Axial slice 59 of 128 of a chest CT (slice 1 is the lowest), reconstructed with the STANDARD kernel at 120 kVp; 2.50 mm slice thickness and 380 mm image width.
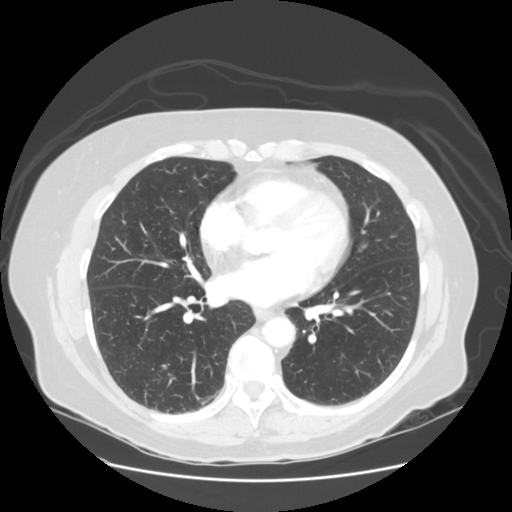
Pulmonary nodule at left=161, top=364, right=167, bottom=369 (box = the union of the readers' outlines on this slice), outlined by three of the four readers; median longest diameter on this slice 4.8 mm (readers' outlines 4.8–5.8 mm). Median ratings and the readers' spread, for the whole nodule: median texture 5/5 (solid) (readers ranged 4/5 to 5/5 (solid)); median margin 5/5 (circumscribed) (readers ranged 3/5 to 5/5 (circumscribed)); median sphericity 5/5 (round) (readers ranged 4/5 to 5/5 (round)); calcification absent, all three readers agreeing; internal structure soft tissue from all three readers; median subtlety 3/5 (readers ranged 3–4); malignancy likelihood 3/5 at the median of three readers, spread 2–3. Scale key (1–5): texture non-solid→solid, margin indistinct→circumscribed, sphericity linear→round, subtlety extremely subtle→obvious, malignancy likelihood highly unlikely→highly suspicious of cancer. Box edges are in pixels from the top-left corner of the image.